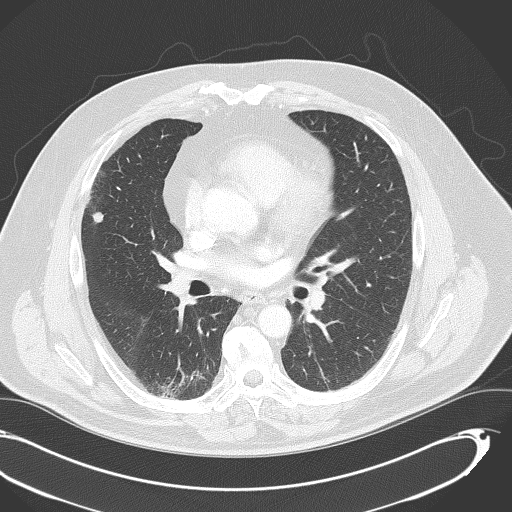
This is axial slice 202 of 333 (slice 1 is the lowest) of a chest CT; the image is 397 mm wide and the slice is 2.00 mm thick. Pulmonary nodule, outlined by all four readers. Box on this slice left=92, top=212, right=104, bottom=224, the union of the readers' outlines on this slice; longest diameter on this slice 9.3 mm on average over the four outlines (8.0–10.4 mm). The readers' prevailing ratings and who disagreed, for the whole nodule: texture 5/5 (solid), all four readers agreeing; most readers (three of four) put margin at 4/5, others 5/5 (circumscribed) (one); most readers (three of four) put sphericity at 5/5 (round), others 4/5 (one); calcification absent by three of four readers, non-central calcification (one); internal structure soft tissue, all four readers agreeing; subtlety 5/5 by two of four readers; the rest gave 3/5 (one), 4/5 (one); malignancy likelihood 4/5 by two of four readers; the rest gave 1/5 (one), 3/5 (one). Scale key (1–5): texture non-solid→solid, margin indistinct→circumscribed, sphericity linear→round, subtlety extremely subtle→obvious, malignancy likelihood highly unlikely→highly suspicious of cancer. Box edges are in pixels from the top-left corner of the image.
Scan settings: 120 kVp, B70f reconstruction kernel.